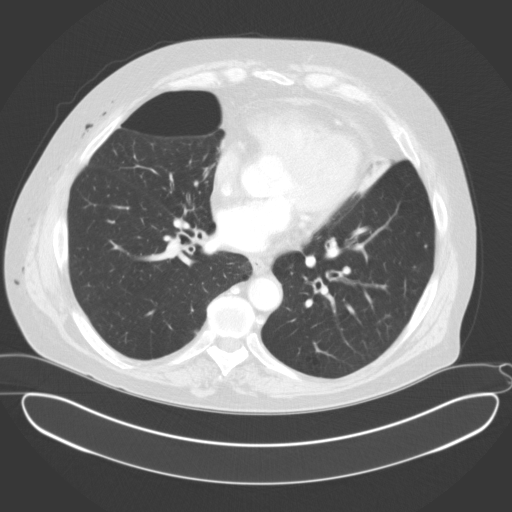
Axial chest CT slice 90 of 153 (counted from the lowest slice); tube voltage 120 kVp, convolution kernel B31f; slices 3.00 mm thick, image width 428 mm.
Pulmonary nodule outlined by two of the four readers, one of them on this slice; box left=194, top=330, right=197, bottom=335 (the one reader's outline on this slice); longest diameter on this slice 4.5 mm. The readers' ratings, as ranges where they differ, for the whole nodule: texture 5/5 (solid), both readers agreeing; margin 3/5 from both readers; sphericity from 3/5 (ovoid) to 4/5 across the two readers; calcification absent, both readers agreeing; internal structure soft tissue from both readers; subtlety from 2/5 to 4/5 across the two readers; malignancy likelihood 1–3/5 (the readers disagree). Scale key (1–5): texture non-solid→solid, margin indistinct→circumscribed, sphericity linear→round, subtlety extremely subtle→obvious, malignancy likelihood highly unlikely→highly suspicious of cancer. Box edges are in pixels from the top-left corner of the image.